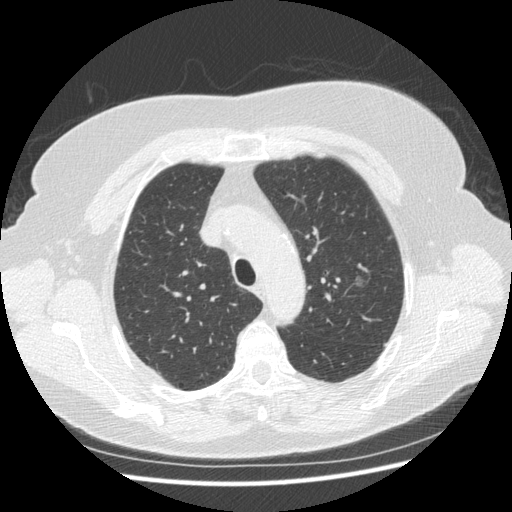
One axial slice (323 of 413, counting up from the lowest) of a chest CT acquired at 120 kVp with the STANDARD kernel; the image is 360 mm wide and the slice is 1.25 mm thick.
Pulmonary nodule at left=357, top=276, right=362, bottom=287 (box = the one reader's outline on this slice), outlined by two of the four readers, one of them on this slice; longest diameter on this slice 8.0 mm. Median ratings and the readers' spread, for the whole nodule: texture 1/5 (non-solid) from both readers; margin 2/5 at the median of two readers, spread 1/5 (indistinct) to 3/5; sphericity 4.5/5 at the median of two readers, spread 4/5 to 5/5 (round); calcification absent, both readers agreeing; internal structure soft tissue, both readers agreeing; subtlety 2.5/5 at the median of two readers, spread 1–4; median malignancy likelihood 3.5/5 (readers ranged 3–4). Scale key (1–5): texture non-solid→solid, margin indistinct→circumscribed, sphericity linear→round, subtlety extremely subtle→obvious, malignancy likelihood highly unlikely→highly suspicious of cancer. Box edges are in pixels from the top-left corner of the image.